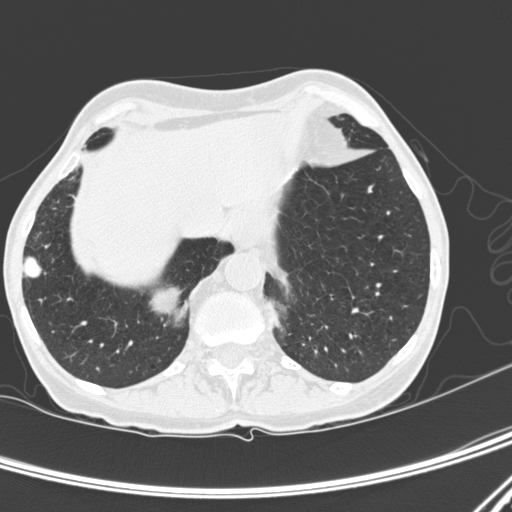
Chest CT, axial plane, 120 kVp, kernel D. Slice 59/300 from the bottom of the scan; thickness 1.00 mm; image width 311 mm.
Pulmonary nodule at left=21, top=255, right=43, bottom=278 (box = the union of the readers' outlines on this slice), outlined by all four readers; longest diameter on this slice 14.7 mm on average over the four outlines (12.9–16.7 mm). The readers' prevailing ratings and who disagreed, for the whole nodule: texture 5/5 (solid) from all four readers; margin 5/5 (circumscribed) from all four readers; most readers (three of four) put sphericity at 4/5, others 5/5 (round) (one); calcification solid calcification by three of four readers, absent (one); internal structure soft tissue, all four readers agreeing; subtlety 5/5, all four readers agreeing; malignancy likelihood 1/5 by three of four readers; the rest gave 4/5 (one). Scale key (1–5): texture non-solid→solid, margin indistinct→circumscribed, sphericity linear→round, subtlety extremely subtle→obvious, malignancy likelihood highly unlikely→highly suspicious of cancer. Box edges are in pixels from the top-left corner of the image.